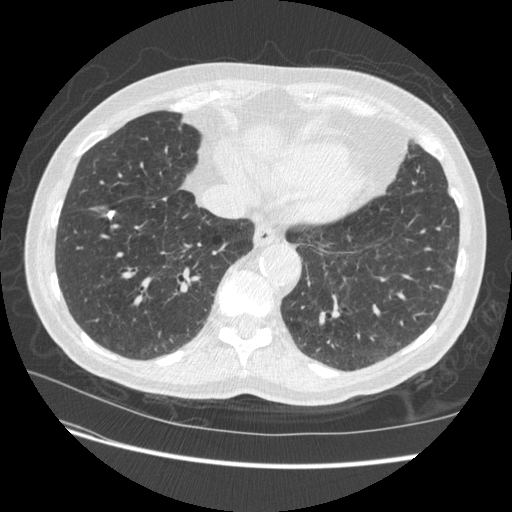
Chest CT, axial plane, 120 kVp, kernel STANDARD. Slice 131/509 from the bottom of the scan; thickness 1.25 mm; image width 360 mm.
Pulmonary nodule outlined by three of the four readers; box left=107, top=210, right=115, bottom=219 (the union of the readers' outlines on this slice); longest diameter on this slice 6.8 mm on average over the three outlines (5.7–7.5 mm). The readers' prevailing ratings and who disagreed, for the whole nodule: texture 5/5 (solid) from all three readers; margin 5/5 (circumscribed) by two of three readers; the rest gave 4/5 (one); sphericity 3/5 (ovoid) by two of three readers; the rest gave 4/5 (one); calcification solid calcification from all three readers; internal structure soft tissue from all three readers; most readers (two of three) put subtlety at 5/5, others 4/5 (one); malignancy likelihood 1/5 from all three readers. Scale key (1–5): texture non-solid→solid, margin indistinct→circumscribed, sphericity linear→round, subtlety extremely subtle→obvious, malignancy likelihood highly unlikely→highly suspicious of cancer. Box edges are in pixels from the top-left corner of the image.